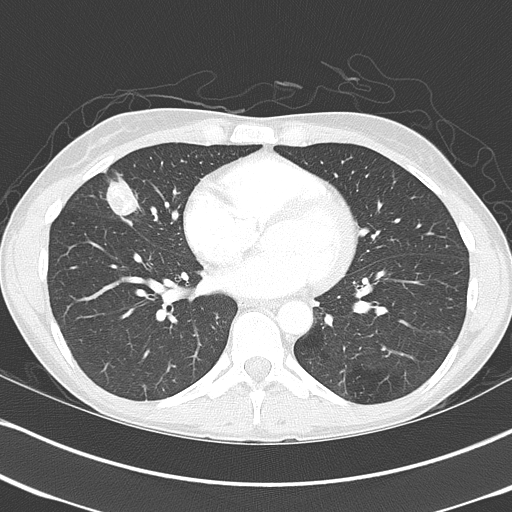
One axial slice (182 of 368, counting up from the lowest) of a chest CT acquired at 120 kVp with the B70f kernel; the image is 319 mm wide and the slice is 2.00 mm thick.
Pulmonary nodule at left=103, top=168, right=142, bottom=217 (box = the union of the readers' outlines on this slice), outlined by all four readers; longest diameter on this slice 26.3 mm on average over the four outlines (23.5–32.3 mm). Ratings, by the readers' most common answer with dissent counted, for the whole nodule: texture 5/5 (solid), all four readers agreeing; margin 4/5 by two of four readers; the rest gave 2/5 (one), 5/5 (circumscribed) (one); most readers (three of four) put sphericity at 3/5 (ovoid), others 2/5 (one); calcification split among the readers: laminated calcification (one), absent (one), popcorn calcification (one), non-central calcification (one); internal structure soft tissue, all four readers agreeing; subtlety 5/5, all four readers agreeing; malignancy likelihood split among the readers: 1/5 (one), 2/5 (one), 4/5 (one), 5/5 (one). Scale key (1–5): texture non-solid→solid, margin indistinct→circumscribed, sphericity linear→round, subtlety extremely subtle→obvious, malignancy likelihood highly unlikely→highly suspicious of cancer. Box edges are in pixels from the top-left corner of the image.